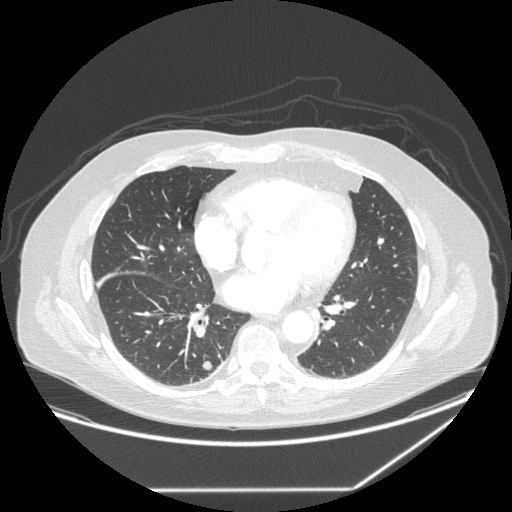
Axial slice 122 of 258 of a chest CT (slice 1 is the lowest), reconstructed with the STANDARD kernel at 120 kVp; 1.25 mm slice thickness and 440 mm image width.
Pulmonary nodule at left=202, top=361, right=212, bottom=370 (box = the union of the readers' outlines on this slice), outlined by all four readers; longest diameter on this slice 7.3–9.8 mm across the four outlines. The readers' ratings, as ranges where they differ, for the whole nodule: texture 5/5 (solid) from all four readers; margin from 4/5 to 5/5 (circumscribed) across the four readers; sphericity from 4/5 to 5/5 (round) across the four readers; calcification absent, all four readers agreeing; internal structure soft tissue, all four readers agreeing; subtlety from 3/5 to 5/5 across the four readers; malignancy likelihood 2–4/5 (the readers disagree). Scale key (1–5): texture non-solid→solid, margin indistinct→circumscribed, sphericity linear→round, subtlety extremely subtle→obvious, malignancy likelihood highly unlikely→highly suspicious of cancer. Box edges are in pixels from the top-left corner of the image.